Axial chest CT slice 135 of 290 (counted from the lowest slice); tube voltage 120 kVp, convolution kernel D; slices 2.00 mm thick, image width 332 mm.
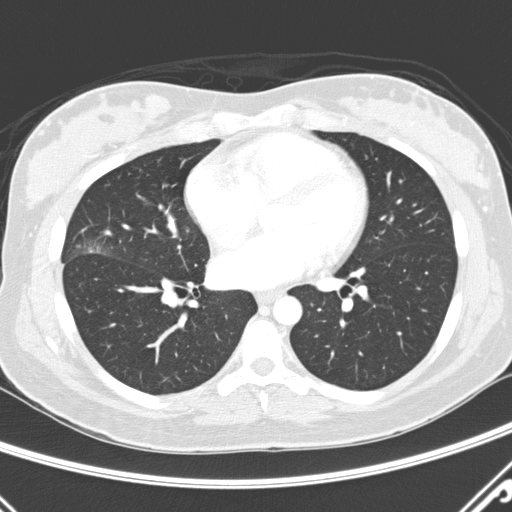
Pulmonary nodule outlined by all four readers, one of them on this slice; box left=83, top=243, right=101, bottom=252 (the one reader's outline on this slice); longest diameter on this slice 11.8 mm. The readers' ratings, as ranges where they differ, for the whole nodule: texture from 3/5 (part-solid) to 5/5 (solid) across the four readers; margin from 1/5 (indistinct) to 3/5 across the four readers; sphericity from 2/5 to 4/5 across the four readers; calcification absent from all four readers; internal structure soft tissue, all four readers agreeing; subtlety 5/5 from all four readers; malignancy likelihood rated between 3 and 5 out of 5 by the four readers. Scale key (1–5): texture non-solid→solid, margin indistinct→circumscribed, sphericity linear→round, subtlety extremely subtle→obvious, malignancy likelihood highly unlikely→highly suspicious of cancer. Box edges are in pixels from the top-left corner of the image.